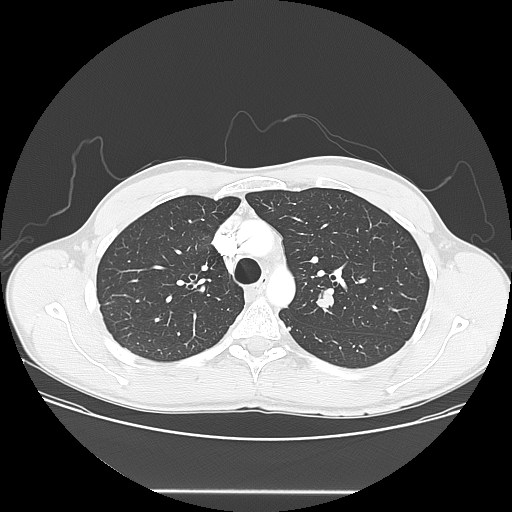
Axial slice 110 of 150 of a chest CT (slice 1 is the lowest), reconstructed with the LUNG kernel at 120 kVp; 2.50 mm slice thickness and 400 mm image width.
Pulmonary nodule outlined by all four readers; box left=316, top=291, right=334, bottom=308 (the union of the readers' outlines on this slice); longest diameter on this slice 14.6 mm on average over the four outlines (14.1–15.1 mm). The readers' prevailing ratings and who disagreed, for the whole nodule: texture 5/5 (solid) by three of four readers; the rest gave 4/5 (one); margin 5/5 (circumscribed) by two of four readers; the rest gave 3/5 (one), 4/5 (one); sphericity 5/5 (round) by two of four readers; the rest gave 3/5 (ovoid) (one), 4/5 (one); calcification absent, all four readers agreeing; internal structure soft tissue, all four readers agreeing; subtlety 4/5 by two of four readers; the rest gave 3/5 (one), 5/5 (one); malignancy likelihood 4/5 by two of four readers; the rest gave 2/5 (one), 3/5 (one). Scale key (1–5): texture non-solid→solid, margin indistinct→circumscribed, sphericity linear→round, subtlety extremely subtle→obvious, malignancy likelihood highly unlikely→highly suspicious of cancer. Box edges are in pixels from the top-left corner of the image.